Axial chest CT slice 149 of 264 (counted from the lowest slice); tube voltage 120 kVp, convolution kernel BONE; slices 1.25 mm thick, image width 360 mm.
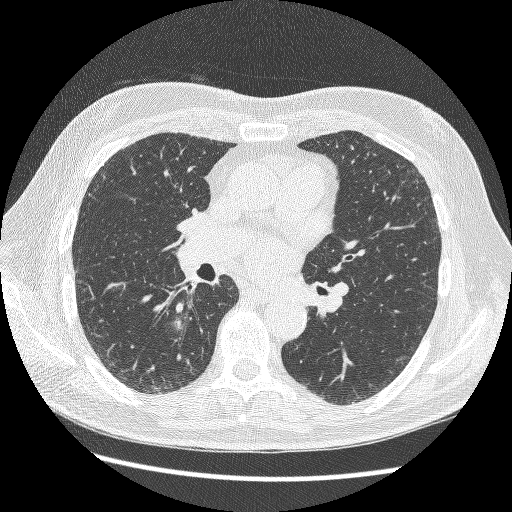
Pulmonary nodule at left=172, top=318, right=183, bottom=331 (box = the union of the readers' outlines on this slice), outlined by two of the four readers; longest diameter on this slice 8.4 mm on average over the two outlines (7.6–9.2 mm). Ratings, by the readers' most common answer with dissent counted, for the whole nodule: texture split among the readers: 3/5 (part-solid) (one), 4/5 (one); margin 2/5 from both readers; sphericity split among the readers: 2/5 (one), 3/5 (ovoid) (one); calcification absent, both readers agreeing; internal structure soft tissue from both readers; subtlety 2/5 from both readers; malignancy likelihood 3/5 from both readers. Scale key (1–5): texture non-solid→solid, margin indistinct→circumscribed, sphericity linear→round, subtlety extremely subtle→obvious, malignancy likelihood highly unlikely→highly suspicious of cancer. Box edges are in pixels from the top-left corner of the image.